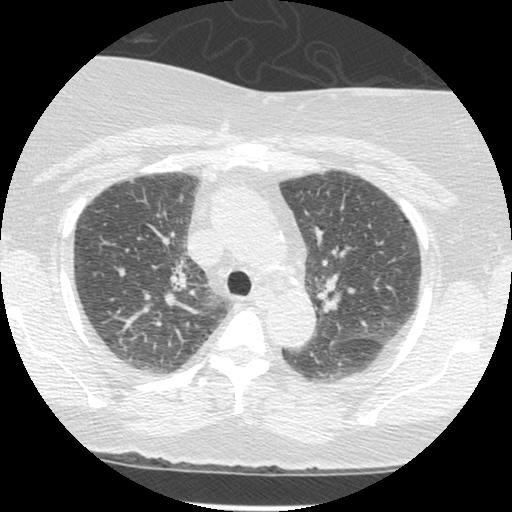
Axial slice 260 of 381 of a chest CT (slice 1 is the lowest), reconstructed with the STANDARD kernel at 120 kVp; 1.25 mm slice thickness and 320 mm image width.
Pulmonary nodule outlined by one of the four readers; box left=130, top=179, right=133, bottom=183 (that reader's outline on this slice); longest diameter on this slice 3.1 mm. Ratings by that reader, for the whole nodule: texture 5/5 (solid); margin 5/5 (circumscribed); sphericity 3/5 (ovoid); calcification absent; internal structure soft tissue; subtlety 4/5; malignancy likelihood 3/5. Scale key (1–5): texture non-solid→solid, margin indistinct→circumscribed, sphericity linear→round, subtlety extremely subtle→obvious, malignancy likelihood highly unlikely→highly suspicious of cancer. Box edges are in pixels from the top-left corner of the image.